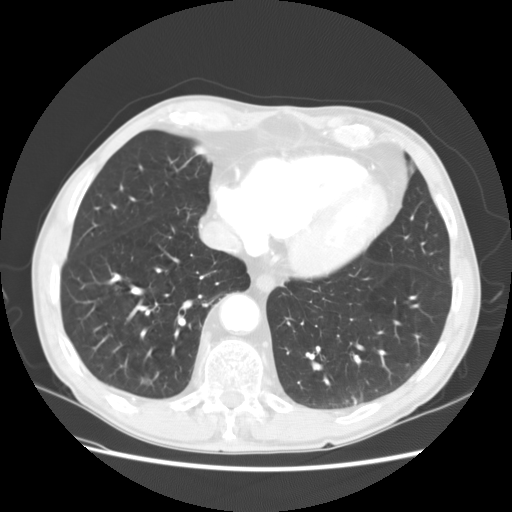
Chest CT, axial plane, 120 kVp, kernel STANDARD. Slice 53/147 from the bottom of the scan; thickness 2.50 mm; image width 360 mm.
Pulmonary nodule, outlined by one of the four readers. Box on this slice left=141, top=376, right=151, bottom=384, that reader's outline on this slice; longest diameter on this slice 8.2 mm. Ratings by that reader, for the whole nodule: texture 1/5 (non-solid); margin 2/5; sphericity 5/5 (round); calcification absent; internal structure soft tissue; subtlety 1/5; malignancy likelihood 2/5. Scale key (1–5): texture non-solid→solid, margin indistinct→circumscribed, sphericity linear→round, subtlety extremely subtle→obvious, malignancy likelihood highly unlikely→highly suspicious of cancer. Box edges are in pixels from the top-left corner of the image.